Axial chest CT slice 264 of 513 (counted from the lowest slice); tube voltage 120 kVp, convolution kernel STANDARD; slices 1.25 mm thick, image width 380 mm.
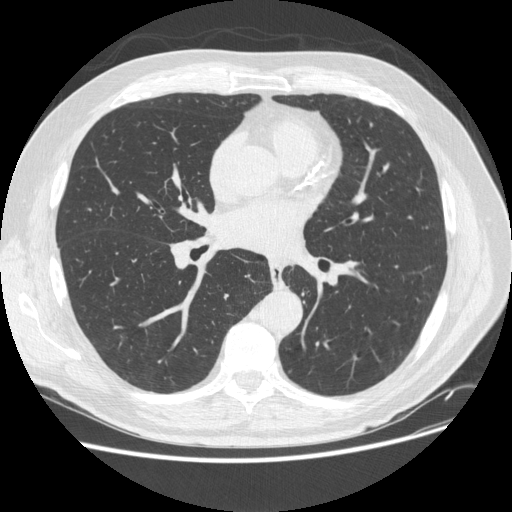
This slice carries no reader outline of a nodule 3 mm or larger.